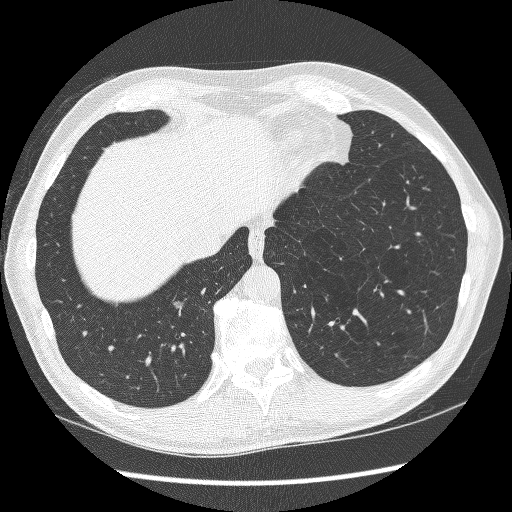
This is axial slice 73 of 261 (slice 1 is the lowest) of a chest CT; the image is 353 mm wide and the slice is 1.25 mm thick. Pulmonary nodule at left=172, top=300, right=185, bottom=310 (box = the union of the readers' outlines on this slice), outlined by all four readers; median longest diameter on this slice 7.7 mm (readers' outlines 7.4–9.1 mm). Median ratings and the readers' spread, for the whole nodule: median texture 5/5 (solid) (readers ranged 4/5 to 5/5 (solid)); median margin 4/5 (readers ranged 4/5 to 5/5 (circumscribed)); median sphericity 3/5 (ovoid) (readers ranged 2/5 to 3/5 (ovoid)); calcification absent, all four readers agreeing; internal structure soft tissue, all four readers agreeing; median subtlety 3.5/5 (readers ranged 3–5); median malignancy likelihood 3/5 (readers ranged 3–4). Scale key (1–5): texture non-solid→solid, margin indistinct→circumscribed, sphericity linear→round, subtlety extremely subtle→obvious, malignancy likelihood highly unlikely→highly suspicious of cancer. Box edges are in pixels from the top-left corner of the image.
Acquired at 120 kVp and reconstructed with the BONE kernel.